Axial slice 311 of 481 of a chest CT (slice 1 is the lowest), reconstructed with the STANDARD kernel at 120 kVp; 1.25 mm slice thickness and 340 mm image width.
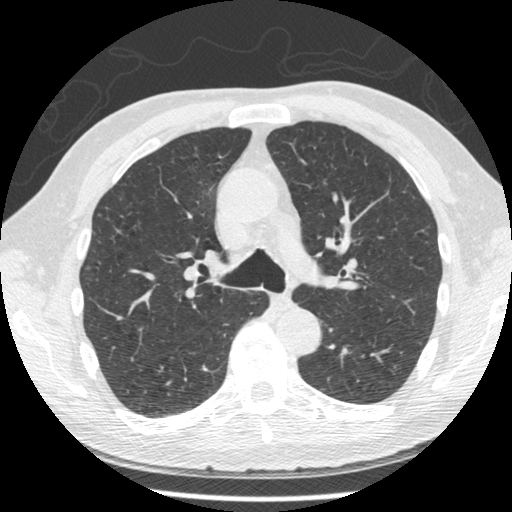
Pulmonary nodule at left=85, top=266, right=91, bottom=269 (box = that reader's outline on this slice), outlined by one of the four readers; longest diameter on this slice 4.0 mm. Ratings by that reader, for the whole nodule: texture 4/5; margin 5/5 (circumscribed); sphericity 4/5; calcification absent; internal structure soft tissue; subtlety 4/5; malignancy likelihood 4/5. Scale key (1–5): texture non-solid→solid, margin indistinct→circumscribed, sphericity linear→round, subtlety extremely subtle→obvious, malignancy likelihood highly unlikely→highly suspicious of cancer. Box edges are in pixels from the top-left corner of the image.